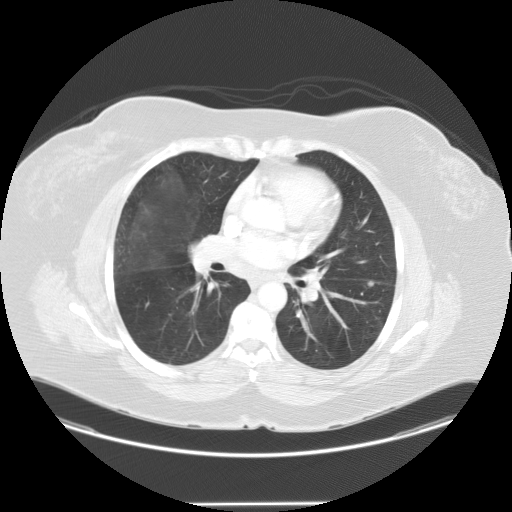
Axial chest CT slice 42 of 95 (counted from the lowest slice); tube voltage 120 kVp, convolution kernel STANDARD; slices 2.50 mm thick, image width 440 mm.
Pulmonary nodule at left=367, top=280, right=374, bottom=287 (box = the union of the readers' outlines on this slice), outlined by all four readers; longest diameter on this slice 6.5 mm on average over the four outlines (5.8–6.9 mm). Ratings, by the readers' most common answer with dissent counted, for the whole nodule: texture 5/5 (solid) from all four readers; margin split among the readers: 4/5 (two), 5/5 (circumscribed) (two); sphericity 3/5 (ovoid) by two of four readers; the rest gave 4/5 (one), 5/5 (round) (one); calcification absent, all four readers agreeing; internal structure soft tissue, all four readers agreeing; most readers (three of four) put subtlety at 3/5, others 2/5 (one); most readers (three of four) put malignancy likelihood at 2/5, others 3/5 (one). Scale key (1–5): texture non-solid→solid, margin indistinct→circumscribed, sphericity linear→round, subtlety extremely subtle→obvious, malignancy likelihood highly unlikely→highly suspicious of cancer. Box edges are in pixels from the top-left corner of the image.